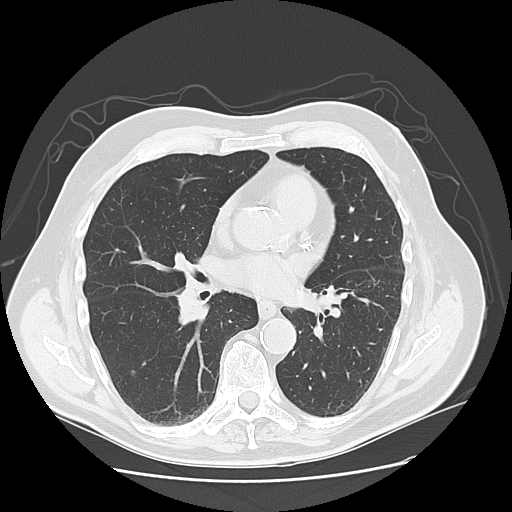
Slice 62/131 of a chest CT, counting up from the lowest; image width 370 mm, slice thickness 2.50 mm. Pulmonary nodule, outlined by one of the four readers. Box on this slice left=131, top=370, right=135, bottom=375, that reader's outline on this slice; longest diameter on this slice 3.9 mm. Ratings by that reader, for the whole nodule: texture 5/5 (solid); margin 4/5; sphericity 4/5; calcification absent; internal structure soft tissue; subtlety 2/5; malignancy likelihood 2/5. Scale key (1–5): texture non-solid→solid, margin indistinct→circumscribed, sphericity linear→round, subtlety extremely subtle→obvious, malignancy likelihood highly unlikely→highly suspicious of cancer. Box edges are in pixels from the top-left corner of the image.
Acquired at 120 kVp and reconstructed with the LUNG kernel.